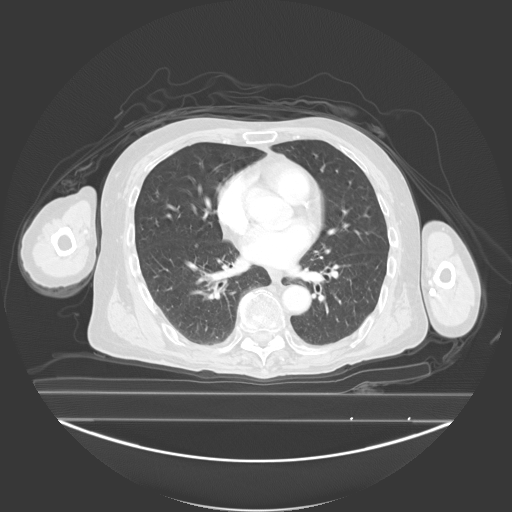
Slice 109/278 of a chest CT, counting up from the lowest; image width 500 mm, slice thickness 3.00 mm. Pulmonary nodule at left=195, top=243, right=199, bottom=248 (box = the union of the readers' outlines on this slice), outlined by three of the four readers; the three outlines give a longest diameter on this slice between 3.5 and 5.7 mm. Ratings across the readers, for the whole nodule: texture from 1/5 (non-solid) to 5/5 (solid) across the three readers; margin from 3/5 to 5/5 (circumscribed) across the three readers; sphericity 5/5 (round), all three readers agreeing; calcification absent, all three readers agreeing; internal structure soft tissue, all three readers agreeing; subtlety rated between 2 and 4 out of 5 by the three readers; malignancy likelihood rated between 2 and 3 out of 5 by the three readers. Scale key (1–5): texture non-solid→solid, margin indistinct→circumscribed, sphericity linear→round, subtlety extremely subtle→obvious, malignancy likelihood highly unlikely→highly suspicious of cancer. Box edges are in pixels from the top-left corner of the image.
Acquired at 130 kVp and reconstructed with the B40s kernel.